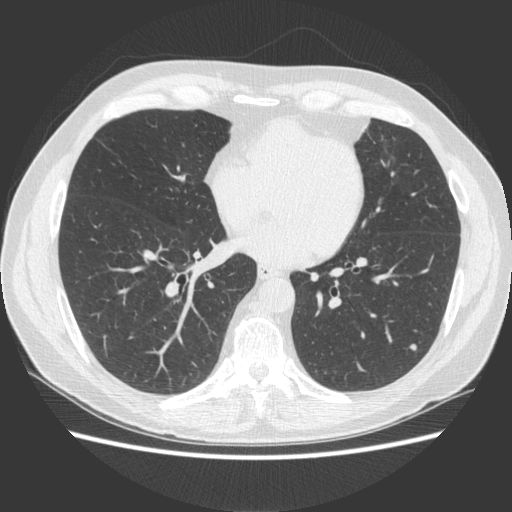
Axial chest CT slice 202 of 500 (counted from the lowest slice); 1.25 mm thick, image width 360 mm. Pulmonary nodule, outlined by three of the four readers. Box on this slice left=409, top=344, right=417, bottom=352, the union of the readers' outlines on this slice; longest diameter on this slice 5.7–6.6 mm across the three outlines. The readers' ratings, as ranges where they differ, for the whole nodule: texture from 4/5 to 5/5 (solid) across the three readers; margin from 4/5 to 5/5 (circumscribed) across the three readers; sphericity from 3/5 (ovoid) to 5/5 (round) across the three readers; calcification absent from all three readers; internal structure soft tissue from all three readers; subtlety from 4/5 to 5/5 across the three readers; malignancy likelihood 2–4/5 (the readers disagree). Scale key (1–5): texture non-solid→solid, margin indistinct→circumscribed, sphericity linear→round, subtlety extremely subtle→obvious, malignancy likelihood highly unlikely→highly suspicious of cancer. Box edges are in pixels from the top-left corner of the image.
Tube voltage 120 kVp; convolution kernel STANDARD.